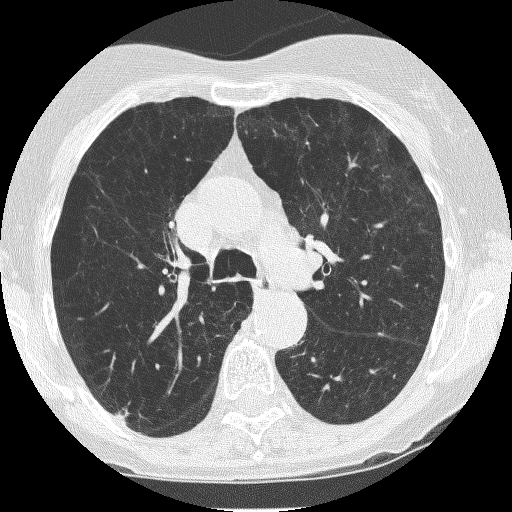
Axial chest CT slice 157 of 235 (counted from the lowest slice); 1.25 mm thick, image width 275 mm. Pulmonary nodule at left=378, top=333, right=384, bottom=336 (box = the one reader's outline on this slice), outlined by all four readers, one of them on this slice; longest diameter on this slice 3.6 mm. The readers' prevailing ratings and who disagreed, for the whole nodule: most readers (three of four) put texture at 5/5 (solid), others 4/5 (one); margin 4/5 by two of four readers; the rest gave 3/5 (one), 5/5 (circumscribed) (one); sphericity 4/5 by three of four readers; the rest gave 3/5 (ovoid) (one); calcification absent, all four readers agreeing; internal structure soft tissue, all four readers agreeing; subtlety split among the readers: 4/5 (two), 5/5 (two); malignancy likelihood 3/5 by two of four readers; the rest gave 2/5 (one), 4/5 (one). Scale key (1–5): texture non-solid→solid, margin indistinct→circumscribed, sphericity linear→round, subtlety extremely subtle→obvious, malignancy likelihood highly unlikely→highly suspicious of cancer. Box edges are in pixels from the top-left corner of the image.
Scan settings: 120 kVp, BONE reconstruction kernel.